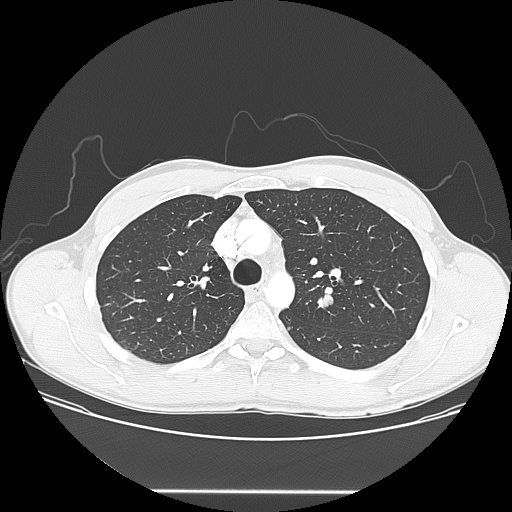
One axial slice (109 of 150, counting up from the lowest) of a chest CT acquired at 120 kVp with the LUNG kernel; the image is 400 mm wide and the slice is 2.50 mm thick.
Pulmonary nodule at left=317, top=294, right=334, bottom=309 (box = the union of the readers' outlines on this slice), outlined by all four readers; longest diameter on this slice 11.4 mm on average over the four outlines (10.2–14.5 mm). Ratings, by the readers' most common answer with dissent counted, for the whole nodule: most readers (three of four) put texture at 5/5 (solid), others 4/5 (one); margin 5/5 (circumscribed) by two of four readers; the rest gave 3/5 (one), 4/5 (one); sphericity 5/5 (round) by two of four readers; the rest gave 3/5 (ovoid) (one), 4/5 (one); calcification absent from all four readers; internal structure soft tissue from all four readers; subtlety 4/5 by two of four readers; the rest gave 3/5 (one), 5/5 (one); malignancy likelihood 4/5 by two of four readers; the rest gave 2/5 (one), 3/5 (one). Scale key (1–5): texture non-solid→solid, margin indistinct→circumscribed, sphericity linear→round, subtlety extremely subtle→obvious, malignancy likelihood highly unlikely→highly suspicious of cancer. Box edges are in pixels from the top-left corner of the image.